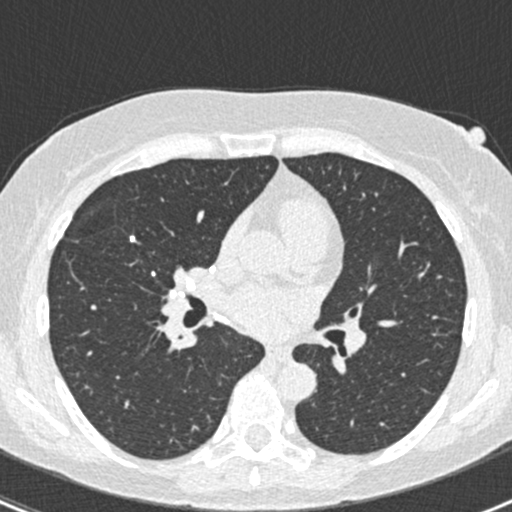
Axial slice 248 of 429 of a chest CT (slice 1 is the lowest), reconstructed with the B30f kernel at 120 kVp; 0.75 mm slice thickness and 300 mm image width.
Pulmonary nodule outlined three times (the source holds two more outlines, not used); box left=129, top=235, right=142, bottom=245 (the union of the readers' outlines on this slice); the three outlines give a longest diameter on this slice between 4.1 and 8.5 mm. Ratings across the readers, for the whole nodule: texture 5/5 (solid) from all three readers; margin 5/5 (circumscribed), all three readers agreeing; sphericity from 2/5 to 5/5 (round) across the three readers; calcification solid calcification from all three readers; internal structure soft tissue from all three readers; subtlety rated between 4 and 5 out of 5 by the three readers; malignancy likelihood 1/5, all three readers agreeing. Scale key (1–5): texture non-solid→solid, margin indistinct→circumscribed, sphericity linear→round, subtlety extremely subtle→obvious, malignancy likelihood highly unlikely→highly suspicious of cancer. Box edges are in pixels from the top-left corner of the image.